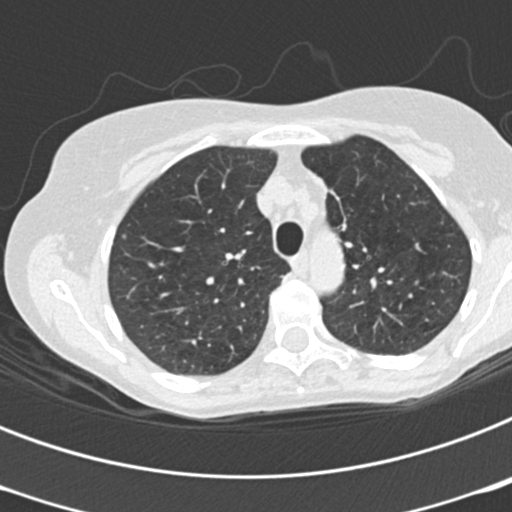
Axial chest CT slice 156 of 199 (counted from the lowest slice); tube voltage 120 kVp, convolution kernel B30f; slices 2.00 mm thick, image width 290 mm.
Pulmonary nodule, outlined by one of the four readers. Box on this slice left=121, top=233, right=126, bottom=240, that reader's outline on this slice; longest diameter on this slice 4.6 mm. That reader's ratings, for the whole nodule: texture 5/5 (solid); margin 5/5 (circumscribed); sphericity 4/5; calcification absent; internal structure soft tissue; subtlety 4/5; malignancy likelihood 2/5. Scale key (1–5): texture non-solid→solid, margin indistinct→circumscribed, sphericity linear→round, subtlety extremely subtle→obvious, malignancy likelihood highly unlikely→highly suspicious of cancer. Box edges are in pixels from the top-left corner of the image.